Axial slice 440 of 501 of a chest CT (slice 1 is the lowest), reconstructed with the STANDARD kernel at 140 kVp; 1.25 mm slice thickness and 360 mm image width.
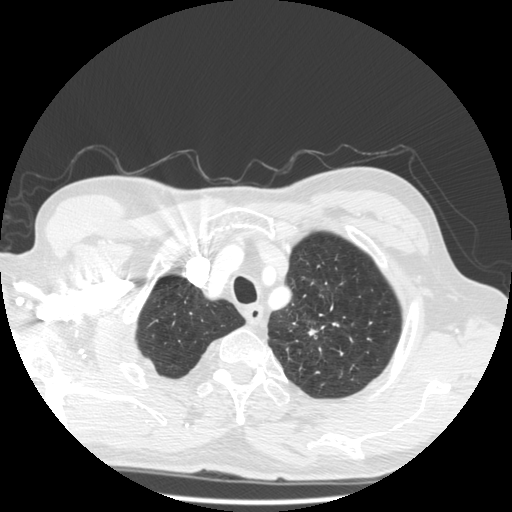
Pulmonary nodule at left=308, top=328, right=318, bottom=336 (box = the union of the readers' outlines on this slice), outlined by three of the four readers, two of them on this slice; longest diameter on this slice 6.0 mm on average over the two outlines (4.7–7.3 mm). The readers' prevailing ratings and who disagreed, for the whole nodule: most readers (two of three) put texture at 5/5 (solid), others 4/5 (one); margin split among the readers: 1/5 (indistinct) (one), 3/5 (one), 5/5 (circumscribed) (one); sphericity split among the readers: 2/5 (one), 3/5 (ovoid) (one), 5/5 (round) (one); calcification absent from all three readers; internal structure soft tissue, all three readers agreeing; subtlety 5/5 from all three readers; malignancy likelihood 5/5 by two of three readers; the rest gave 4/5 (one). Scale key (1–5): texture non-solid→solid, margin indistinct→circumscribed, sphericity linear→round, subtlety extremely subtle→obvious, malignancy likelihood highly unlikely→highly suspicious of cancer. Box edges are in pixels from the top-left corner of the image.